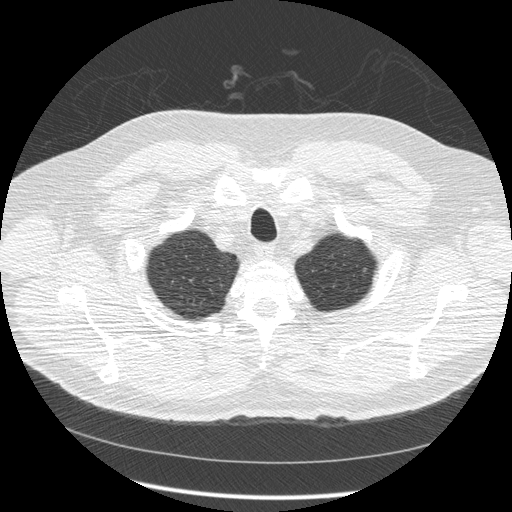
Chest CT, axial plane, 120 kVp, kernel STANDARD. Slice 437/484 from the bottom of the scan; thickness 1.25 mm; image width 390 mm.
Pulmonary nodule at left=363, top=268, right=367, bottom=272 (box = that reader's outline on this slice), outlined by one of the four readers; longest diameter on this slice 4.3 mm. That reader's ratings, for the whole nodule: texture 5/5 (solid); margin 5/5 (circumscribed); sphericity 4/5; calcification absent; internal structure soft tissue; subtlety 3/5; malignancy likelihood 2/5. Scale key (1–5): texture non-solid→solid, margin indistinct→circumscribed, sphericity linear→round, subtlety extremely subtle→obvious, malignancy likelihood highly unlikely→highly suspicious of cancer. Box edges are in pixels from the top-left corner of the image.